One axial slice (85 of 157, counting up from the lowest) of a chest CT acquired at 120 kVp with the STANDARD kernel; the image is 360 mm wide and the slice is 2.50 mm thick.
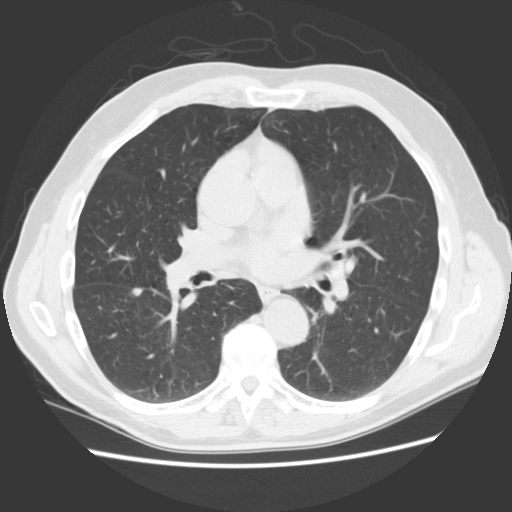
Pulmonary nodule at left=132, top=287, right=143, bottom=296 (box = the union of the readers' outlines on this slice), outlined by all four readers; median longest diameter on this slice 8.1 mm (readers' outlines 6.5–8.2 mm). Median ratings and the readers' spread, for the whole nodule: texture 5/5 (solid), all four readers agreeing; margin 4.5/5 at the median of four readers, spread 4/5 to 5/5 (circumscribed); sphericity 4/5 at the median of four readers, spread 3/5 (ovoid) to 4/5; calcification absent from all four readers; internal structure soft tissue, all four readers agreeing; median subtlety 4.5/5 (readers ranged 2–5); malignancy likelihood 2.5/5 at the median of four readers, spread 1–3. Scale key (1–5): texture non-solid→solid, margin indistinct→circumscribed, sphericity linear→round, subtlety extremely subtle→obvious, malignancy likelihood highly unlikely→highly suspicious of cancer. Box edges are in pixels from the top-left corner of the image.